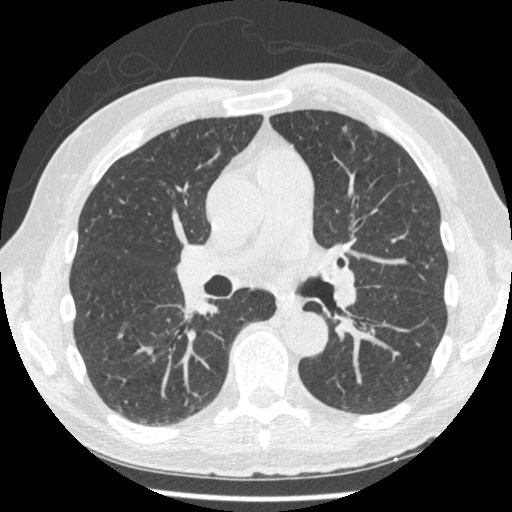
Axial slice 256 of 481 of a chest CT (slice 1 is the lowest), reconstructed with the STANDARD kernel at 120 kVp; 1.25 mm slice thickness and 340 mm image width.
Pulmonary nodule outlined by all four readers; box left=342, top=125, right=348, bottom=133 (the union of the readers' outlines on this slice); longest diameter on this slice 5.0 mm on average over the four outlines (4.2–5.7 mm). Ratings, by the readers' most common answer with dissent counted, for the whole nodule: texture split among the readers: 2/5 (two), 5/5 (solid) (two); margin split among the readers: 2/5 (two), 5/5 (circumscribed) (two); sphericity 3/5 (ovoid) by two of four readers; the rest gave 2/5 (one), 5/5 (round) (one); calcification absent, all four readers agreeing; internal structure soft tissue, all four readers agreeing; most readers (three of four) put subtlety at 3/5, others 1/5 (one); malignancy likelihood 3/5 by two of four readers; the rest gave 1/5 (one), 2/5 (one). Scale key (1–5): texture non-solid→solid, margin indistinct→circumscribed, sphericity linear→round, subtlety extremely subtle→obvious, malignancy likelihood highly unlikely→highly suspicious of cancer. Box edges are in pixels from the top-left corner of the image.